Chest CT, axial plane, 140 kVp, kernel STANDARD. Slice 471/501 from the bottom of the scan; thickness 1.25 mm; image width 360 mm.
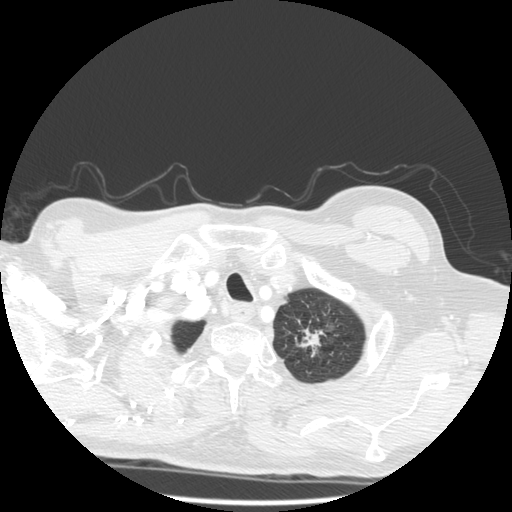
Pulmonary nodule, outlined by three of the four readers. Box on this slice left=295, top=327, right=326, bottom=357, the union of the readers' outlines on this slice; longest diameter on this slice 16.1 mm on average over the three outlines (8.9–22.5 mm). Ratings, by the readers' most common answer with dissent counted, for the whole nodule: most readers (two of three) put texture at 5/5 (solid), others 4/5 (one); margin split among the readers: 1/5 (indistinct) (one), 3/5 (one), 5/5 (circumscribed) (one); sphericity split among the readers: 2/5 (one), 3/5 (ovoid) (one), 5/5 (round) (one); calcification absent, all three readers agreeing; internal structure soft tissue from all three readers; subtlety 5/5, all three readers agreeing; most readers (two of three) put malignancy likelihood at 5/5, others 4/5 (one). Scale key (1–5): texture non-solid→solid, margin indistinct→circumscribed, sphericity linear→round, subtlety extremely subtle→obvious, malignancy likelihood highly unlikely→highly suspicious of cancer. Box edges are in pixels from the top-left corner of the image.